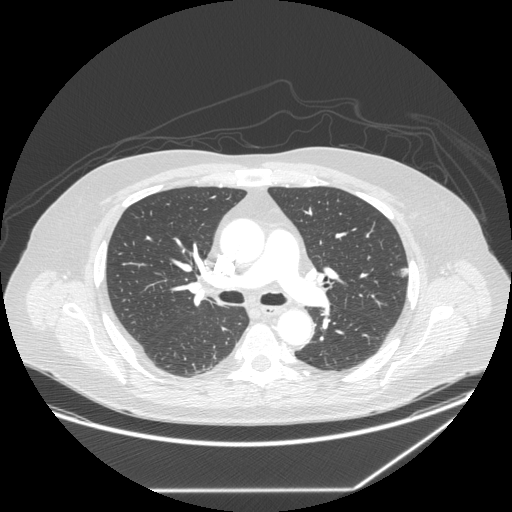
One axial slice (161 of 258, counting up from the lowest) of a chest CT acquired at 120 kVp with the STANDARD kernel; the image is 440 mm wide and the slice is 1.25 mm thick.
Pulmonary nodule at left=400, top=268, right=407, bottom=277 (box = the union of the readers' outlines on this slice), outlined by two of the four readers; longest diameter on this slice 7.9 mm on average over the two outlines (7.4–8.5 mm). Ratings, by the readers' most common answer with dissent counted, for the whole nodule: texture 3/5 (part-solid) from both readers; margin split among the readers: 2/5 (one), 3/5 (one); sphericity split among the readers: 3/5 (ovoid) (one), 4/5 (one); calcification absent from both readers; internal structure soft tissue from both readers; subtlety split among the readers: 4/5 (one), 5/5 (one); malignancy likelihood 3/5 from both readers. Scale key (1–5): texture non-solid→solid, margin indistinct→circumscribed, sphericity linear→round, subtlety extremely subtle→obvious, malignancy likelihood highly unlikely→highly suspicious of cancer. Box edges are in pixels from the top-left corner of the image.